One axial slice (108 of 301, counting up from the lowest) of a chest CT acquired at 120 kVp with the STANDARD kernel; the image is 385 mm wide and the slice is 1.25 mm thick.
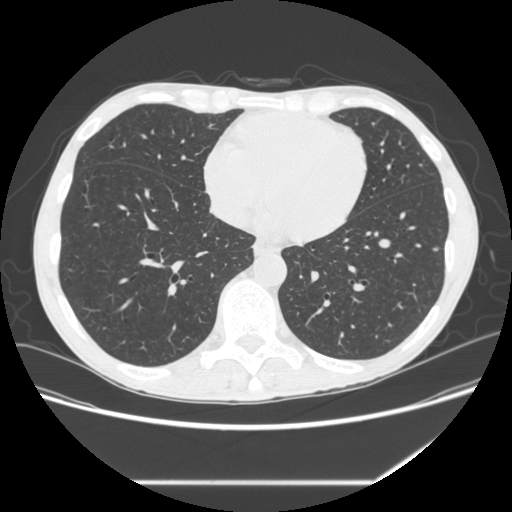
Pulmonary nodule at left=433, top=247, right=439, bottom=252 (box = the union of the readers' outlines on this slice), outlined by all four readers; median longest diameter on this slice 4.4 mm (readers' outlines 4.3–5.0 mm). Median ratings and the readers' spread, for the whole nodule: texture 5/5 (solid) at the median of four readers, spread 4/5 to 5/5 (solid); margin 4.5/5 at the median of four readers, spread 4/5 to 5/5 (circumscribed); sphericity 3.5/5 at the median of four readers, spread 3/5 (ovoid) to 4/5; calcification absent from all four readers; internal structure soft tissue from all four readers; subtlety 4/5 at the median of four readers, spread 2–4; malignancy likelihood 2/5 from all four readers. Scale key (1–5): texture non-solid→solid, margin indistinct→circumscribed, sphericity linear→round, subtlety extremely subtle→obvious, malignancy likelihood highly unlikely→highly suspicious of cancer. Box edges are in pixels from the top-left corner of the image.